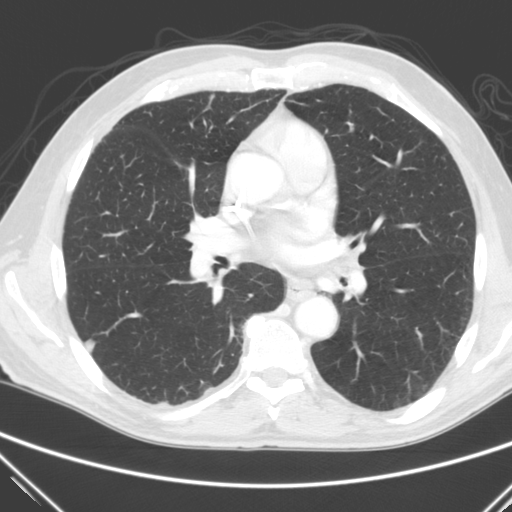
Axial chest CT slice 136 of 290 (counted from the lowest slice); 2.00 mm thick, image width 349 mm. Pulmonary nodule at left=83, top=339, right=96, bottom=353 (box = the union of the readers' outlines on this slice), outlined by two of the four readers; longest diameter on this slice 10.1 mm on average over the two outlines (9.6–10.6 mm). The readers' prevailing ratings and who disagreed, for the whole nodule: texture split among the readers: 4/5 (one), 5/5 (solid) (one); margin 4/5 from both readers; sphericity 4/5, both readers agreeing; calcification absent from both readers; internal structure soft tissue, both readers agreeing; subtlety 4/5, both readers agreeing; malignancy likelihood split among the readers: 1/5 (one), 4/5 (one). Scale key (1–5): texture non-solid→solid, margin indistinct→circumscribed, sphericity linear→round, subtlety extremely subtle→obvious, malignancy likelihood highly unlikely→highly suspicious of cancer. Box edges are in pixels from the top-left corner of the image.
Scan settings: 120 kVp, C reconstruction kernel.